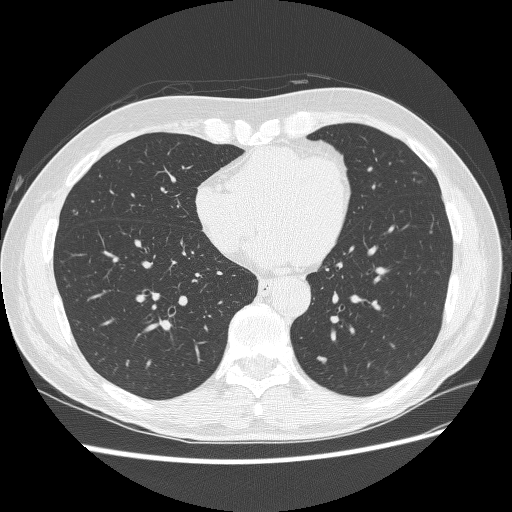
Axial slice 104 of 280 of a chest CT (slice 1 is the lowest), reconstructed with the BONE kernel at 120 kVp; 1.25 mm slice thickness and 360 mm image width.
Pulmonary nodule at left=317, top=356, right=328, bottom=364 (box = the union of the readers' outlines on this slice), outlined by all four readers; longest diameter on this slice 6.5–8.5 mm across the four outlines. The readers' ratings, as ranges where they differ, for the whole nodule: texture from 4/5 to 5/5 (solid) across the four readers; margin 4/5, all four readers agreeing; sphericity from 2/5 to 3/5 (ovoid) across the four readers; calcification absent, all four readers agreeing; internal structure soft tissue, all four readers agreeing; subtlety from 1/5 to 4/5 across the four readers; malignancy likelihood 2–3/5 (the readers disagree). Scale key (1–5): texture non-solid→solid, margin indistinct→circumscribed, sphericity linear→round, subtlety extremely subtle→obvious, malignancy likelihood highly unlikely→highly suspicious of cancer. Box edges are in pixels from the top-left corner of the image.